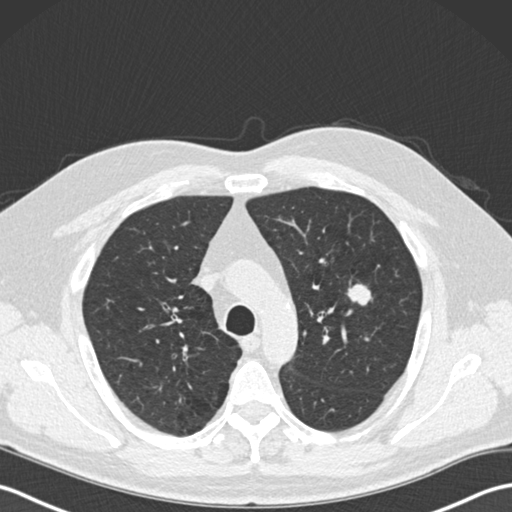
Axial chest CT slice 138 of 191 (counted from the lowest slice); 2.00 mm thick, image width 350 mm. Pulmonary nodule outlined by all four readers; box left=344, top=283, right=372, bottom=307 (the union of the readers' outlines on this slice); longest diameter on this slice 17.9–19.7 mm across the four outlines. Ratings across the readers, for the whole nodule: texture 5/5 (solid), all four readers agreeing; margin from 3/5 to 5/5 (circumscribed) across the four readers; sphericity from 3/5 (ovoid) to 4/5 across the four readers; calcification absent, all four readers agreeing; internal structure soft tissue, all four readers agreeing; subtlety 5/5, all four readers agreeing; malignancy likelihood 4–5/5 (the readers disagree). Scale key (1–5): texture non-solid→solid, margin indistinct→circumscribed, sphericity linear→round, subtlety extremely subtle→obvious, malignancy likelihood highly unlikely→highly suspicious of cancer. Box edges are in pixels from the top-left corner of the image.
Tube voltage 120 kVp; convolution kernel B30f.